Axial slice 98 of 191 of a chest CT (slice 1 is the lowest), reconstructed with the B30f kernel at 120 kVp; 2.00 mm slice thickness and 350 mm image width.
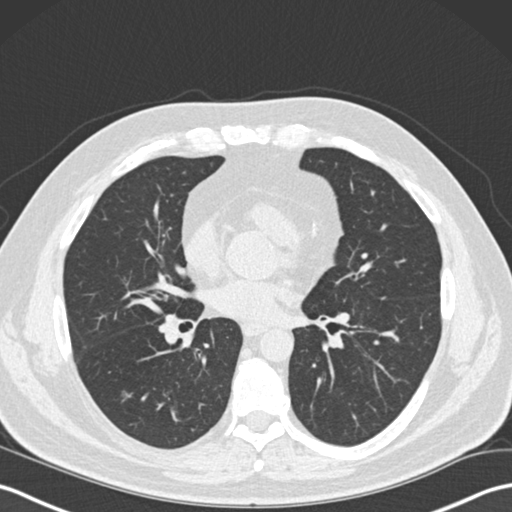
Pulmonary nodule outlined by all four readers; box left=120, top=390, right=132, bottom=398 (the union of the readers' outlines on this slice); longest diameter on this slice 5.0–6.1 mm across the four outlines. The readers' ratings, as ranges where they differ, for the whole nodule: texture from 3/5 (part-solid) to 5/5 (solid) across the four readers; margin from 2/5 to 4/5 across the four readers; sphericity 3/5 (ovoid) from all four readers; calcification absent from all four readers; internal structure soft tissue from all four readers; subtlety rated between 2 and 5 out of 5 by the four readers; malignancy likelihood rated between 2 and 4 out of 5 by the four readers. Scale key (1–5): texture non-solid→solid, margin indistinct→circumscribed, sphericity linear→round, subtlety extremely subtle→obvious, malignancy likelihood highly unlikely→highly suspicious of cancer. Box edges are in pixels from the top-left corner of the image.